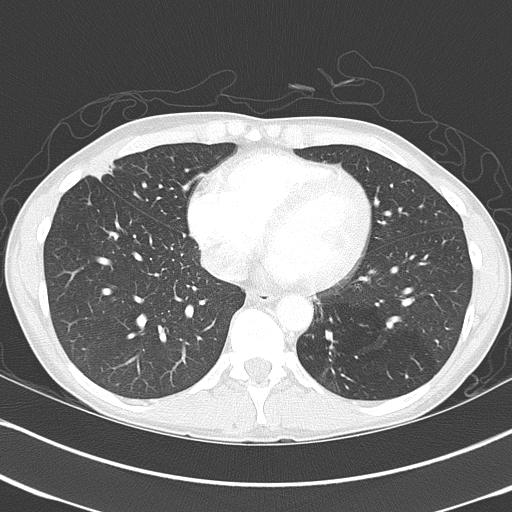
Slice 159/368 of a chest CT, counting up from the lowest; image width 319 mm, slice thickness 2.00 mm. Pulmonary nodule, outlined by all four readers, one of them on this slice. Box on this slice left=90, top=162, right=112, bottom=180, the one reader's outline on this slice; longest diameter on this slice 15.3 mm. Ratings, median across the readers with their spread, for the whole nodule: texture 5/5 (solid), all four readers agreeing; median margin 4/5 (readers ranged 2/5 to 5/5 (circumscribed)); median sphericity 3/5 (ovoid) (readers ranged 2/5 to 3/5 (ovoid)); calcification split among the readers: laminated calcification (one), absent (one), popcorn calcification (one), non-central calcification (one); internal structure soft tissue, all four readers agreeing; subtlety 5/5, all four readers agreeing; malignancy likelihood 3/5 at the median of four readers, spread 1–5. Scale key (1–5): texture non-solid→solid, margin indistinct→circumscribed, sphericity linear→round, subtlety extremely subtle→obvious, malignancy likelihood highly unlikely→highly suspicious of cancer. Box edges are in pixels from the top-left corner of the image.
Tube voltage 120 kVp; convolution kernel B70f.